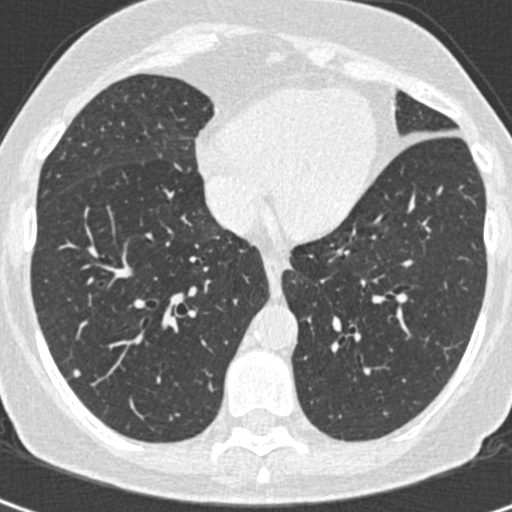
Chest CT, axial plane, 120 kVp, kernel B30f. Slice 147/408 from the bottom of the scan; thickness 0.75 mm; image width 272 mm.
Pulmonary nodule outlined by all four readers; box left=72, top=369, right=81, bottom=378 (the union of the readers' outlines on this slice); longest diameter on this slice 5.4 mm on average over the four outlines (5.0–5.7 mm). Ratings, by the readers' most common answer with dissent counted, for the whole nodule: most readers (three of four) put texture at 5/5 (solid), others 4/5 (one); margin 5/5 (circumscribed) by two of four readers; the rest gave 2/5 (one), 4/5 (one); sphericity 5/5 (round) by two of four readers; the rest gave 3/5 (ovoid) (one), 4/5 (one); calcification absent by three of four readers, solid calcification (one); internal structure soft tissue, all four readers agreeing; subtlety 3/5 by two of four readers; the rest gave 2/5 (one), 5/5 (one); malignancy likelihood split among the readers: 1/5 (two), 3/5 (two). Scale key (1–5): texture non-solid→solid, margin indistinct→circumscribed, sphericity linear→round, subtlety extremely subtle→obvious, malignancy likelihood highly unlikely→highly suspicious of cancer. Box edges are in pixels from the top-left corner of the image.